Axial chest CT slice 306 of 490 (counted from the lowest slice); tube voltage 120 kVp, convolution kernel STANDARD; slices 1.25 mm thick, image width 280 mm.
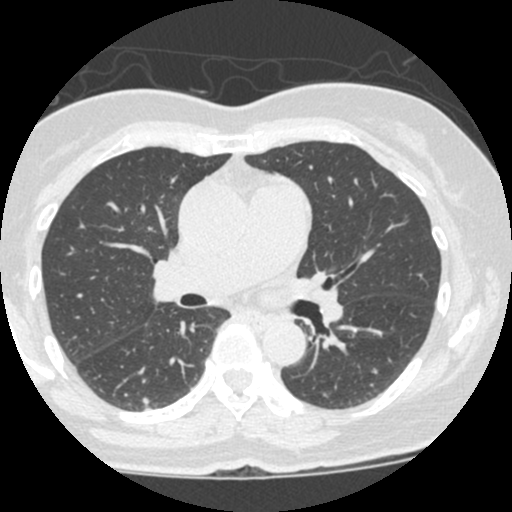
Pulmonary nodule outlined by all four readers; box left=142, top=397, right=150, bottom=406 (the union of the readers' outlines on this slice); longest diameter on this slice 5.0 mm on average over the four outlines (4.6–5.4 mm). The readers' prevailing ratings and who disagreed, for the whole nodule: texture 5/5 (solid), all four readers agreeing; margin split among the readers: 3/5 (two), 5/5 (circumscribed) (two); sphericity 4/5 by two of four readers; the rest gave 3/5 (ovoid) (one), 5/5 (round) (one); calcification absent from all four readers; internal structure soft tissue, all four readers agreeing; subtlety split among the readers: 3/5 (two), 4/5 (two); malignancy likelihood split among the readers: 2/5 (two), 3/5 (two). Scale key (1–5): texture non-solid→solid, margin indistinct→circumscribed, sphericity linear→round, subtlety extremely subtle→obvious, malignancy likelihood highly unlikely→highly suspicious of cancer. Box edges are in pixels from the top-left corner of the image.